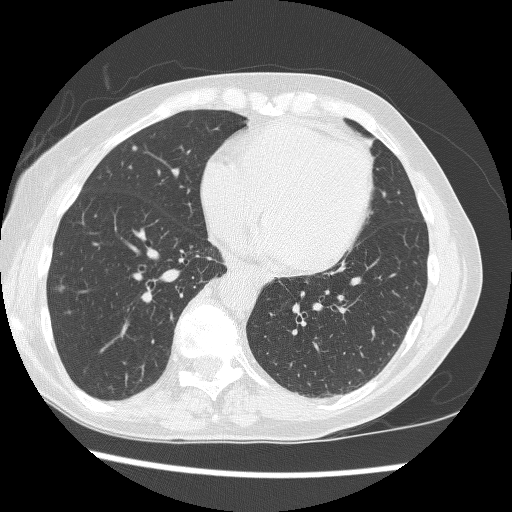
Chest CT, axial plane, 120 kVp, kernel BONE. Slice 114/257 from the bottom of the scan; thickness 1.25 mm; image width 321 mm.
Pulmonary nodule at left=56, top=285, right=65, bottom=293 (box = that reader's outline on this slice), outlined by one of the four readers; longest diameter on this slice 5.9 mm. That reader's ratings, for the whole nodule: texture 3/5 (part-solid); margin 4/5; sphericity 3/5 (ovoid); calcification absent; internal structure soft tissue; subtlety 3/5; malignancy likelihood 4/5. Scale key (1–5): texture non-solid→solid, margin indistinct→circumscribed, sphericity linear→round, subtlety extremely subtle→obvious, malignancy likelihood highly unlikely→highly suspicious of cancer. Box edges are in pixels from the top-left corner of the image.